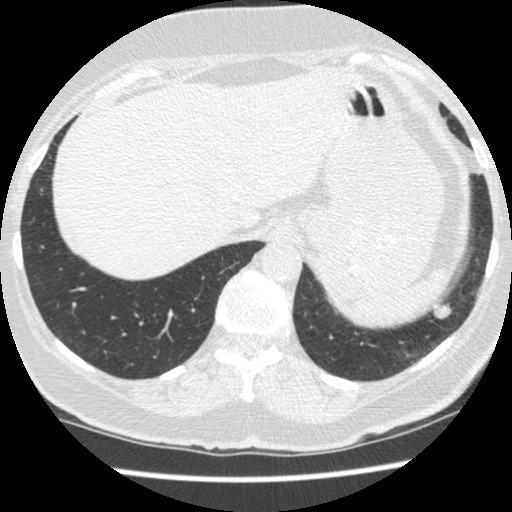
Slice 93/481 of a chest CT, counting up from the lowest; image width 310 mm, slice thickness 1.25 mm. Pulmonary nodule, outlined by all four readers. Box on this slice left=433, top=302, right=451, bottom=321, the union of the readers' outlines on this slice; the four outlines give a longest diameter on this slice between 11.2 and 12.8 mm. The readers' ratings, as ranges where they differ, for the whole nodule: texture 5/5 (solid), all four readers agreeing; margin from 4/5 to 5/5 (circumscribed) across the four readers; sphericity from 4/5 to 5/5 (round) across the four readers; calcification absent, all four readers agreeing; internal structure soft tissue from all four readers; subtlety from 4/5 to 5/5 across the four readers; malignancy likelihood from 2/5 to 5/5 across the four readers. Scale key (1–5): texture non-solid→solid, margin indistinct→circumscribed, sphericity linear→round, subtlety extremely subtle→obvious, malignancy likelihood highly unlikely→highly suspicious of cancer. Box edges are in pixels from the top-left corner of the image.
Tube voltage 120 kVp; convolution kernel STANDARD.